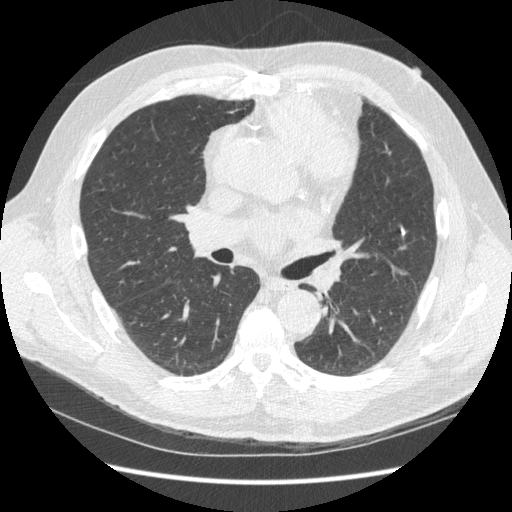
Chest CT, axial plane, 120 kVp, kernel STANDARD. Slice 177/369 from the bottom of the scan; thickness 1.25 mm; image width 360 mm.
Pulmonary nodule outlined by one of the four readers; box left=401, top=226, right=406, bottom=236 (that reader's outline on this slice); longest diameter on this slice 7.2 mm. Ratings by that reader, for the whole nodule: texture 5/5 (solid); margin 5/5 (circumscribed); sphericity 3/5 (ovoid); calcification solid calcification; internal structure soft tissue; subtlety 5/5; malignancy likelihood 1/5. Scale key (1–5): texture non-solid→solid, margin indistinct→circumscribed, sphericity linear→round, subtlety extremely subtle→obvious, malignancy likelihood highly unlikely→highly suspicious of cancer. Box edges are in pixels from the top-left corner of the image.